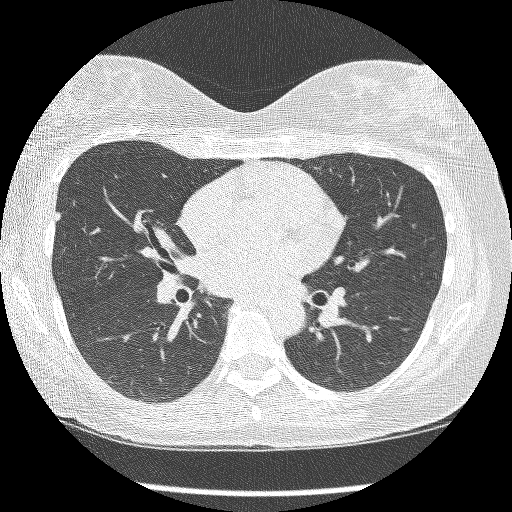
Axial slice 149 of 260 of a chest CT (slice 1 is the lowest), reconstructed with the BONE kernel at 120 kVp; 1.25 mm slice thickness and 315 mm image width.
Pulmonary nodule, outlined by all four readers. Box on this slice left=54, top=212, right=62, bottom=224, the union of the readers' outlines on this slice; median longest diameter on this slice 6.1 mm (readers' outlines 5.8–8.0 mm). Ratings, median across the readers with their spread, for the whole nodule: median texture 5/5 (solid) (readers ranged 4/5 to 5/5 (solid)); margin 4/5 at the median of four readers, spread 4/5 to 5/5 (circumscribed); sphericity 3/5 (ovoid) at the median of four readers, spread 3/5 (ovoid) to 4/5; calcification absent from all four readers; internal structure soft tissue from all four readers; subtlety 2.5/5 at the median of four readers, spread 2–5; malignancy likelihood 3/5 at the median of four readers, spread 2–4. Scale key (1–5): texture non-solid→solid, margin indistinct→circumscribed, sphericity linear→round, subtlety extremely subtle→obvious, malignancy likelihood highly unlikely→highly suspicious of cancer. Box edges are in pixels from the top-left corner of the image.